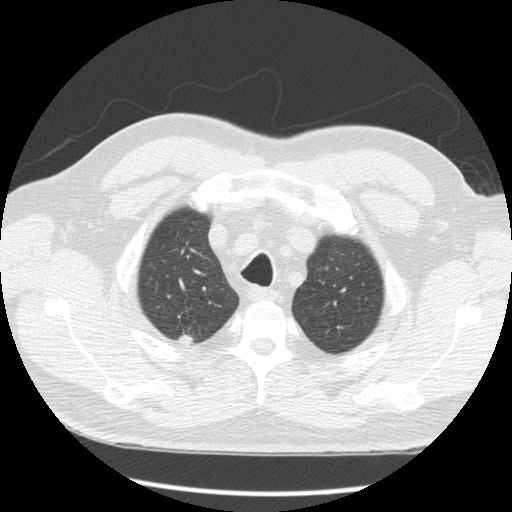
Axial chest CT slice 145 of 163 (counted from the lowest slice); 2.50 mm thick, image width 360 mm. Pulmonary nodule, outlined by all four readers. Box on this slice left=177, top=335, right=194, bottom=343, the union of the readers' outlines on this slice; median longest diameter on this slice 10.7 mm (readers' outlines 10.1–12.1 mm). Ratings, median across the readers with their spread, for the whole nodule: texture 5/5 (solid) at the median of four readers, spread 4/5 to 5/5 (solid); median margin 3/5 (readers ranged 2/5 to 4/5); sphericity 3.5/5 at the median of four readers, spread 3/5 (ovoid) to 4/5; calcification absent, all four readers agreeing; internal structure soft tissue from all four readers; subtlety 5/5 at the median of four readers, spread 4–5; median malignancy likelihood 4/5 (readers ranged 3–4). Scale key (1–5): texture non-solid→solid, margin indistinct→circumscribed, sphericity linear→round, subtlety extremely subtle→obvious, malignancy likelihood highly unlikely→highly suspicious of cancer. Box edges are in pixels from the top-left corner of the image.
Tube voltage 120 kVp; convolution kernel STANDARD.